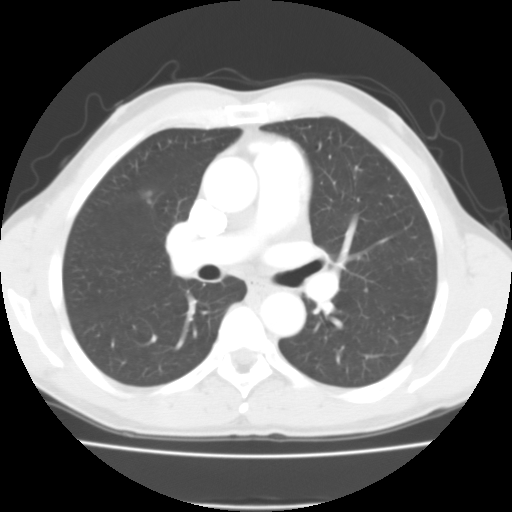
Axial slice 63 of 104 of a chest CT (slice 1 is the lowest), reconstructed with the FC01 kernel at 135 kVp; 3.00 mm slice thickness and 318 mm image width.
Pulmonary nodule, outlined by three of the four readers, two of them on this slice. Box on this slice left=141, top=190, right=156, bottom=209, the union of the readers' outlines on this slice; median longest diameter on this slice 10.9 mm (readers' outlines 8.9–12.9 mm). Median ratings and the readers' spread, for the whole nodule: median texture 5/5 (solid) (readers ranged 3/5 (part-solid) to 5/5 (solid)); margin 4/5 at the median of three readers, spread 2/5 to 4/5; sphericity 3/5 (ovoid) at the median of three readers, spread 2/5 to 4/5; calcification absent from all three readers; internal structure soft tissue from all three readers; median subtlety 4/5 (readers ranged 3–5); median malignancy likelihood 3/5 (readers ranged 1–4). Scale key (1–5): texture non-solid→solid, margin indistinct→circumscribed, sphericity linear→round, subtlety extremely subtle→obvious, malignancy likelihood highly unlikely→highly suspicious of cancer. Box edges are in pixels from the top-left corner of the image.